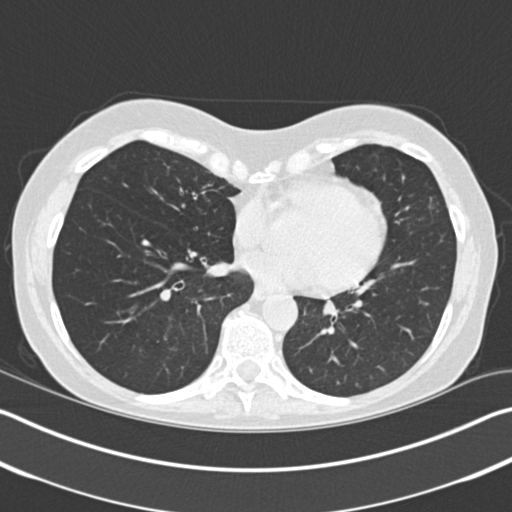
Chest CT, axial plane, 120 kVp, kernel B30f. Slice 78/183 from the bottom of the scan; thickness 2.00 mm; image width 340 mm.
None of the four readers outlined a nodule of 3 mm or more on this slice.